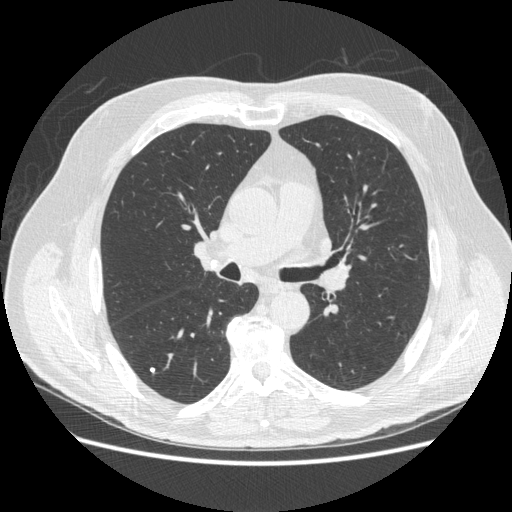
Axial chest CT slice 293 of 503 (counted from the lowest slice); 1.25 mm thick, image width 380 mm. Pulmonary nodule outlined by two of the four readers; box left=149, top=367, right=155, bottom=373 (the union of the readers' outlines on this slice); the two outlines give a longest diameter on this slice between 4.0 and 5.4 mm. Ratings across the readers, for the whole nodule: texture 5/5 (solid), both readers agreeing; margin 5/5 (circumscribed), both readers agreeing; sphericity from 4/5 to 5/5 (round) across the two readers; calcification solid calcification from both readers; internal structure soft tissue from both readers; subtlety 4/5 from both readers; malignancy likelihood 1/5 from both readers. Scale key (1–5): texture non-solid→solid, margin indistinct→circumscribed, sphericity linear→round, subtlety extremely subtle→obvious, malignancy likelihood highly unlikely→highly suspicious of cancer. Box edges are in pixels from the top-left corner of the image.
Acquired at 120 kVp and reconstructed with the STANDARD kernel.